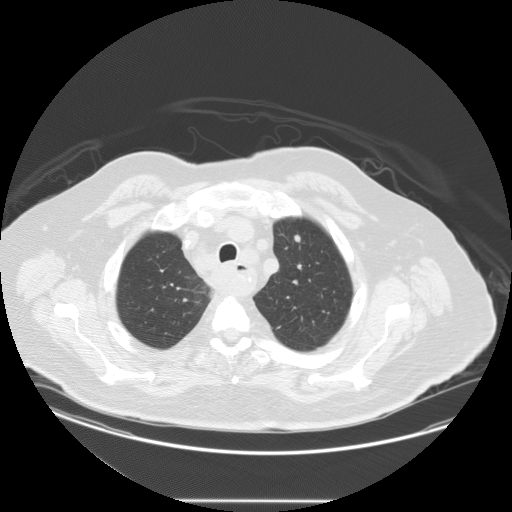
Slice 110/133 of a chest CT, counting up from the lowest; image width 440 mm, slice thickness 2.50 mm. Pulmonary nodule at left=293, top=234, right=302, bottom=243 (box = the union of the readers' outlines on this slice), outlined by three of the four readers; longest diameter on this slice 8.0 mm on average over the three outlines (7.4–8.8 mm). Ratings, by the readers' most common answer with dissent counted, for the whole nodule: texture 5/5 (solid) by two of three readers; the rest gave 4/5 (one); margin 5/5 (circumscribed) by two of three readers; the rest gave 4/5 (one); sphericity split among the readers: 3/5 (ovoid) (one), 4/5 (one), 5/5 (round) (one); calcification absent, all three readers agreeing; internal structure soft tissue from all three readers; subtlety 2/5 by two of three readers; the rest gave 3/5 (one); most readers (two of three) put malignancy likelihood at 3/5, others 2/5 (one). Scale key (1–5): texture non-solid→solid, margin indistinct→circumscribed, sphericity linear→round, subtlety extremely subtle→obvious, malignancy likelihood highly unlikely→highly suspicious of cancer. Box edges are in pixels from the top-left corner of the image.
Tube voltage 120 kVp; convolution kernel STANDARD.